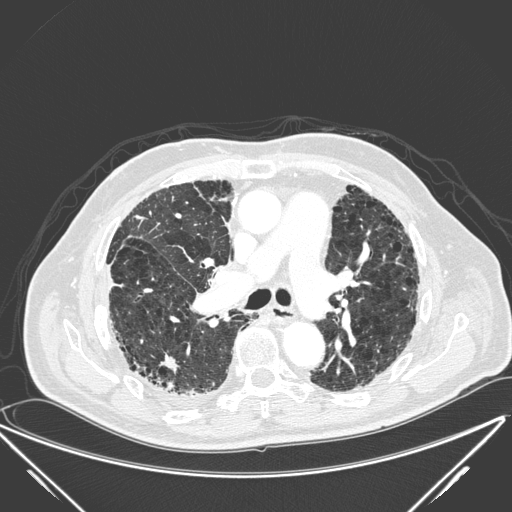
Axial slice 142 of 278 of a chest CT (slice 1 is the lowest), reconstructed with the D kernel at 120 kVp; 1.00 mm slice thickness and 416 mm image width.
Pulmonary nodule at left=156, top=354, right=182, bottom=375 (box = the union of the readers' outlines on this slice), outlined by all four readers; longest diameter on this slice 16.3 mm on average over the four outlines (13.2–21.5 mm). Ratings, by the readers' most common answer with dissent counted, for the whole nodule: texture 5/5 (solid), all four readers agreeing; margin split among the readers: 1/5 (indistinct) (one), 2/5 (one), 3/5 (one), 5/5 (circumscribed) (one); sphericity 2/5 by three of four readers; the rest gave 5/5 (round) (one); calcification absent, all four readers agreeing; internal structure soft tissue from all four readers; subtlety split among the readers: 4/5 (two), 5/5 (two); malignancy likelihood 5/5 by two of four readers; the rest gave 3/5 (one), 4/5 (one). Scale key (1–5): texture non-solid→solid, margin indistinct→circumscribed, sphericity linear→round, subtlety extremely subtle→obvious, malignancy likelihood highly unlikely→highly suspicious of cancer. Box edges are in pixels from the top-left corner of the image.